One axial slice (223 of 513, counting up from the lowest) of a chest CT acquired at 120 kVp with the STANDARD kernel; the image is 360 mm wide and the slice is 1.25 mm thick.
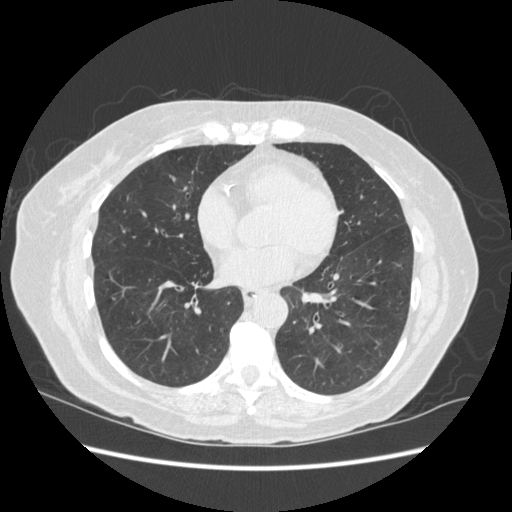
Pulmonary nodule outlined by three of the four readers, two of them on this slice; box left=171, top=176, right=175, bottom=182 (the union of the readers' outlines on this slice); median longest diameter on this slice 4.3 mm (readers' outlines 3.5–5.1 mm). Median ratings and the readers' spread, for the whole nodule: texture 5/5 (solid) at the median of three readers, spread 4/5 to 5/5 (solid); margin 4/5 at the median of three readers, spread 3/5 to 5/5 (circumscribed); sphericity 3/5 (ovoid), all three readers agreeing; calcification absent, all three readers agreeing; internal structure soft tissue from all three readers; subtlety 4/5 from all three readers; malignancy likelihood 3/5 at the median of three readers, spread 1–4. Scale key (1–5): texture non-solid→solid, margin indistinct→circumscribed, sphericity linear→round, subtlety extremely subtle→obvious, malignancy likelihood highly unlikely→highly suspicious of cancer. Box edges are in pixels from the top-left corner of the image.